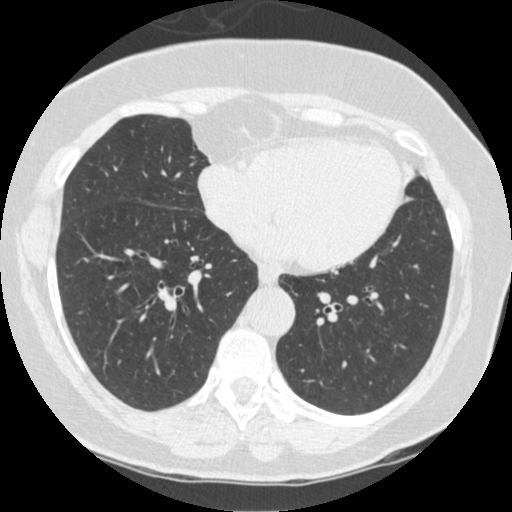
One axial slice (173 of 463, counting up from the lowest) of a chest CT acquired at 120 kVp with the STANDARD kernel; the image is 300 mm wide and the slice is 1.25 mm thick.
No nodule of 3 mm or larger was outlined by any of the four readers on this slice.